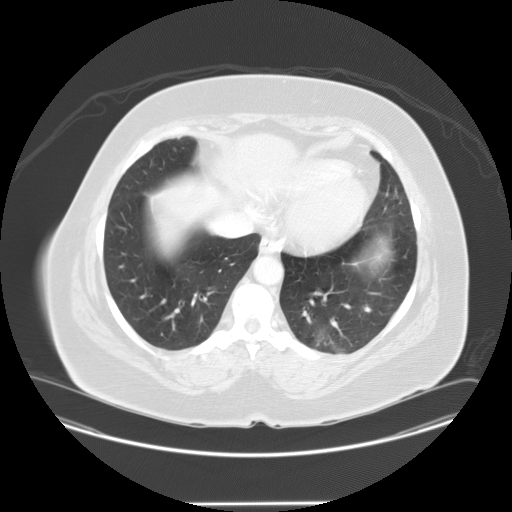
Chest CT, axial plane, 120 kVp, kernel STANDARD. Slice 18/95 from the bottom of the scan; thickness 2.50 mm; image width 440 mm.
Pulmonary nodule, outlined by all four readers, one of them on this slice. Box on this slice left=315, top=330, right=325, bottom=342, the one reader's outline on this slice; longest diameter on this slice 12.4 mm. Ratings, median across the readers with their spread, for the whole nodule: median texture 5/5 (solid) (readers ranged 4/5 to 5/5 (solid)); margin 3.5/5 at the median of four readers, spread 3/5 to 5/5 (circumscribed); median sphericity 4.5/5 (readers ranged 3/5 (ovoid) to 5/5 (round)); calcification absent from all four readers; internal structure soft tissue from all four readers; median subtlety 4.5/5 (readers ranged 3–5); malignancy likelihood 4/5 at the median of four readers, spread 2–4. Scale key (1–5): texture non-solid→solid, margin indistinct→circumscribed, sphericity linear→round, subtlety extremely subtle→obvious, malignancy likelihood highly unlikely→highly suspicious of cancer. Box edges are in pixels from the top-left corner of the image.